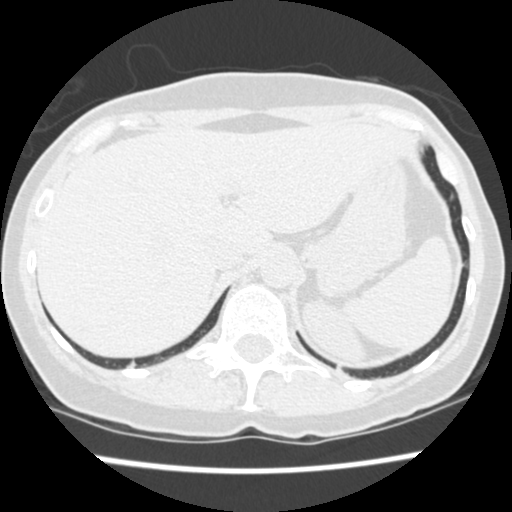
One axial slice (51 of 471, counting up from the lowest) of a chest CT acquired at 120 kVp with the STANDARD kernel; the image is 300 mm wide and the slice is 1.25 mm thick.
Pulmonary nodule outlined by all four readers, three of them on this slice; box left=450, top=190, right=454, bottom=202 (the union of the readers' outlines on this slice); longest diameter on this slice 4.0 mm on average over the three outlines (2.1–7.1 mm). Ratings, by the readers' most common answer with dissent counted, for the whole nodule: texture 5/5 (solid), all four readers agreeing; most readers (three of four) put margin at 4/5, others 5/5 (circumscribed) (one); most readers (three of four) put sphericity at 3/5 (ovoid), others 5/5 (round) (one); calcification absent from all four readers; internal structure soft tissue, all four readers agreeing; subtlety 3/5 by three of four readers; the rest gave 4/5 (one); malignancy likelihood 3/5 by two of four readers; the rest gave 2/5 (one), 4/5 (one). Scale key (1–5): texture non-solid→solid, margin indistinct→circumscribed, sphericity linear→round, subtlety extremely subtle→obvious, malignancy likelihood highly unlikely→highly suspicious of cancer. Box edges are in pixels from the top-left corner of the image.